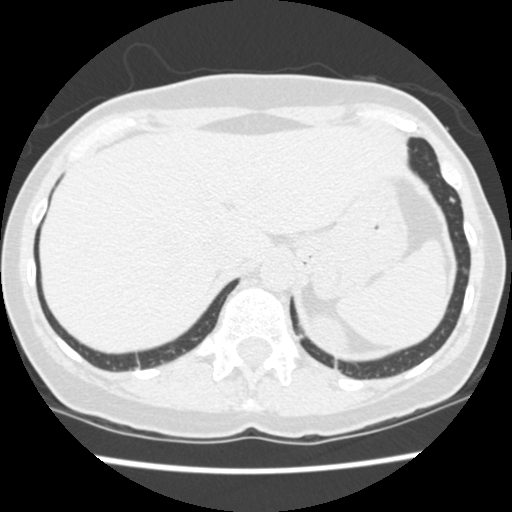
One axial slice (60 of 471, counting up from the lowest) of a chest CT acquired at 120 kVp with the STANDARD kernel; the image is 300 mm wide and the slice is 1.25 mm thick.
Pulmonary nodule at left=448, top=195, right=457, bottom=206 (box = the union of the readers' outlines on this slice), outlined by all four readers; median longest diameter on this slice 5.0 mm (readers' outlines 4.2–6.9 mm). Ratings, median across the readers with their spread, for the whole nodule: texture 5/5 (solid), all four readers agreeing; margin 4/5 at the median of four readers, spread 4/5 to 5/5 (circumscribed); median sphericity 3/5 (ovoid) (readers ranged 3/5 (ovoid) to 5/5 (round)); calcification absent from all four readers; internal structure soft tissue, all four readers agreeing; subtlety 3/5 at the median of four readers, spread 3–4; malignancy likelihood 3/5 at the median of four readers, spread 2–4. Scale key (1–5): texture non-solid→solid, margin indistinct→circumscribed, sphericity linear→round, subtlety extremely subtle→obvious, malignancy likelihood highly unlikely→highly suspicious of cancer. Box edges are in pixels from the top-left corner of the image.